Axial chest CT slice 49 of 103 (counted from the lowest slice); tube voltage 120 kVp, convolution kernel B45f; slices 3.00 mm thick, image width 290 mm.
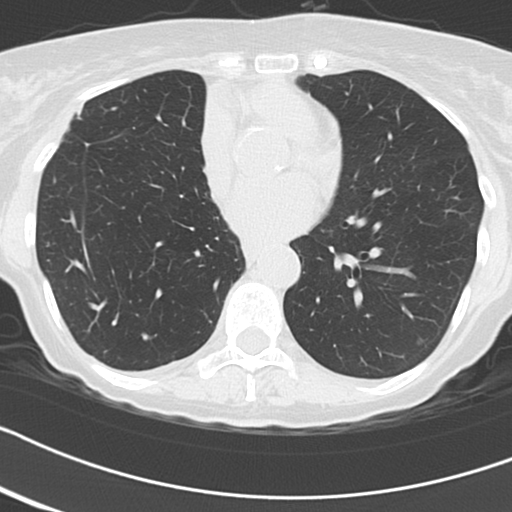
The readers outlined no nodule of 3 mm or more on this slice.